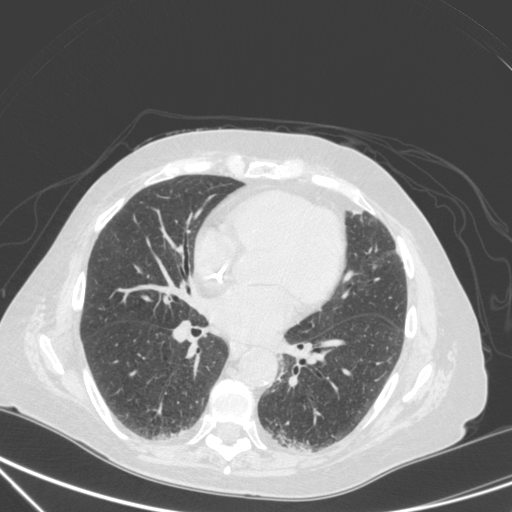
Chest CT, axial plane, 120 kVp, kernel C. Slice 150/350 from the bottom of the scan; thickness 1.50 mm; image width 371 mm.
Pulmonary nodule, outlined by all four readers, three of them on this slice. Box on this slice left=372, top=264, right=377, bottom=274, the union of the readers' outlines on this slice; longest diameter on this slice 5.5 mm on average over the three outlines (4.1–8.1 mm). Ratings, by the readers' most common answer with dissent counted, for the whole nodule: most readers (three of four) put texture at 5/5 (solid), others 4/5 (one); margin 4/5 by three of four readers; the rest gave 5/5 (circumscribed) (one); sphericity split among the readers: 3/5 (ovoid) (two), 4/5 (two); calcification absent from all four readers; internal structure soft tissue from all four readers; subtlety 5/5, all four readers agreeing; malignancy likelihood 2/5 by two of four readers; the rest gave 4/5 (one), 5/5 (one). Scale key (1–5): texture non-solid→solid, margin indistinct→circumscribed, sphericity linear→round, subtlety extremely subtle→obvious, malignancy likelihood highly unlikely→highly suspicious of cancer. Box edges are in pixels from the top-left corner of the image.